Axial slice 18 of 117 of a chest CT (slice 1 is the lowest), reconstructed with the LUNG kernel at 120 kVp; 2.50 mm slice thickness and 500 mm image width.
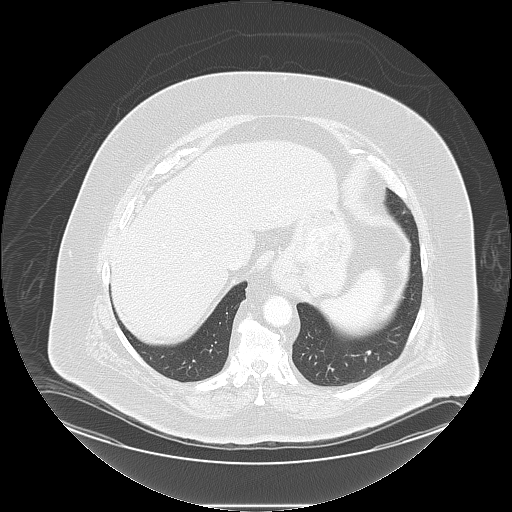
Pulmonary nodule, outlined by three of the four readers. Box on this slice left=365, top=349, right=371, bottom=356, the union of the readers' outlines on this slice; longest diameter on this slice 4.1–7.4 mm across the three outlines. The readers' ratings, as ranges where they differ, for the whole nodule: texture 5/5 (solid), all three readers agreeing; margin 5/5 (circumscribed) from all three readers; sphericity from 2/5 to 4/5 across the three readers; calcification: solid calcification (two), absent (one); internal structure soft tissue, all three readers agreeing; subtlety rated between 2 and 4 out of 5 by the three readers; malignancy likelihood rated between 1 and 2 out of 5 by the three readers. Scale key (1–5): texture non-solid→solid, margin indistinct→circumscribed, sphericity linear→round, subtlety extremely subtle→obvious, malignancy likelihood highly unlikely→highly suspicious of cancer. Box edges are in pixels from the top-left corner of the image.